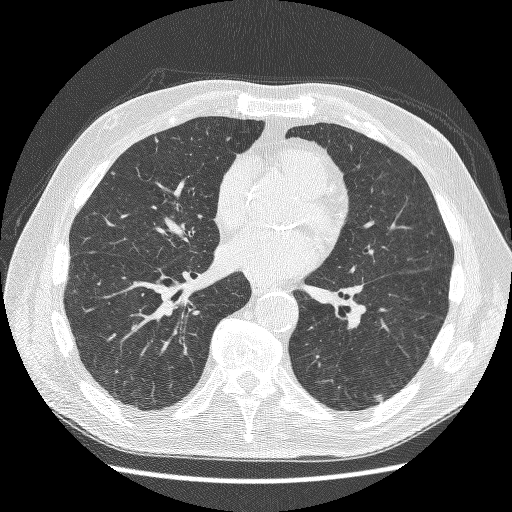
This is axial slice 108 of 241 (slice 1 is the lowest) of a chest CT; the image is 360 mm wide and the slice is 1.25 mm thick. Pulmonary nodule outlined by all four readers; box left=374, top=394, right=384, bottom=403 (the union of the readers' outlines on this slice); median longest diameter on this slice 6.5 mm (readers' outlines 5.5–8.2 mm). Median ratings and the readers' spread, for the whole nodule: texture 5/5 (solid), all four readers agreeing; median margin 5/5 (circumscribed) (readers ranged 4/5 to 5/5 (circumscribed)); sphericity 4/5 at the median of four readers, spread 3/5 (ovoid) to 5/5 (round); calcification: absent (three), solid calcification (one); internal structure soft tissue from all four readers; subtlety 4/5 at the median of four readers, spread 4–5; malignancy likelihood 3/5 at the median of four readers, spread 1–4. Scale key (1–5): texture non-solid→solid, margin indistinct→circumscribed, sphericity linear→round, subtlety extremely subtle→obvious, malignancy likelihood highly unlikely→highly suspicious of cancer. Box edges are in pixels from the top-left corner of the image.
Scan settings: 120 kVp, BONE reconstruction kernel.